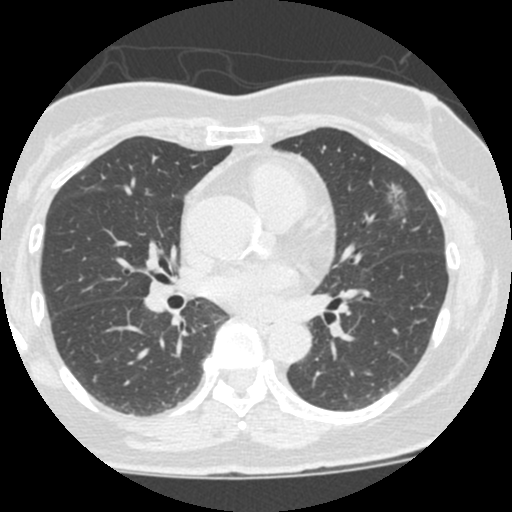
Chest CT, axial plane, 120 kVp, kernel STANDARD. Slice 275/490 from the bottom of the scan; thickness 1.25 mm; image width 280 mm.
Pulmonary nodule outlined by two of the four readers; box left=385, top=180, right=410, bottom=222 (the union of the readers' outlines on this slice); longest diameter on this slice 22.2 mm on average over the two outlines (21.4–23.0 mm). The readers' prevailing ratings and who disagreed, for the whole nodule: texture 1/5 (non-solid), both readers agreeing; margin split among the readers: 1/5 (indistinct) (one), 2/5 (one); sphericity split among the readers: 2/5 (one), 5/5 (round) (one); calcification absent from both readers; internal structure soft tissue from both readers; subtlety split among the readers: 1/5 (one), 5/5 (one); malignancy likelihood split among the readers: 2/5 (one), 3/5 (one). Scale key (1–5): texture non-solid→solid, margin indistinct→circumscribed, sphericity linear→round, subtlety extremely subtle→obvious, malignancy likelihood highly unlikely→highly suspicious of cancer. Box edges are in pixels from the top-left corner of the image.